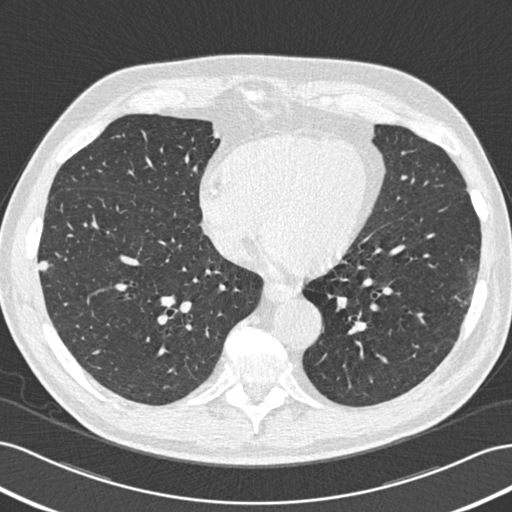
Chest CT, axial plane, 120 kVp, kernel B30f. Slice 205/506 from the bottom of the scan; thickness 0.75 mm; image width 358 mm.
Pulmonary nodule, outlined by all four readers. Box on this slice left=39, top=260, right=49, bottom=271, the union of the readers' outlines on this slice; the four outlines give a longest diameter on this slice between 7.3 and 8.2 mm. Ratings across the readers, for the whole nodule: texture 5/5 (solid), all four readers agreeing; margin from 3/5 to 5/5 (circumscribed) across the four readers; sphericity from 3/5 (ovoid) to 5/5 (round) across the four readers; calcification absent, all four readers agreeing; internal structure soft tissue from all four readers; subtlety 3–5/5 (the readers disagree); malignancy likelihood rated between 1 and 4 out of 5 by the four readers. Scale key (1–5): texture non-solid→solid, margin indistinct→circumscribed, sphericity linear→round, subtlety extremely subtle→obvious, malignancy likelihood highly unlikely→highly suspicious of cancer. Box edges are in pixels from the top-left corner of the image.